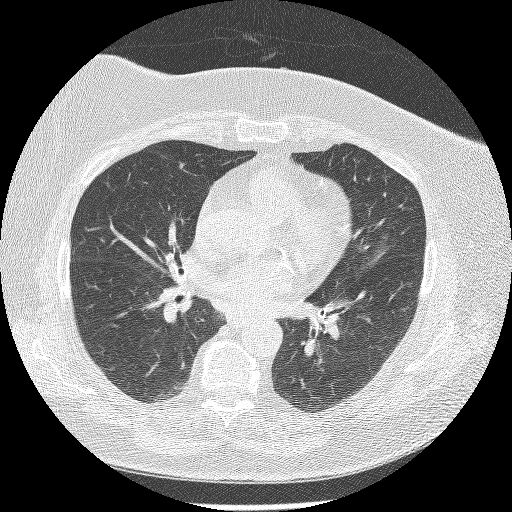
Axial chest CT slice 126 of 213 (counted from the lowest slice); tube voltage 120 kVp, convolution kernel BONE; slices 1.25 mm thick, image width 331 mm.
Pulmonary nodule outlined by three of the four readers, one of them on this slice; box left=110, top=367, right=115, bottom=371 (the one reader's outline on this slice); longest diameter on this slice 3.8 mm. Ratings across the readers, for the whole nodule: texture from 3/5 (part-solid) to 5/5 (solid) across the three readers; margin from 1/5 (indistinct) to 4/5 across the three readers; sphericity from 3/5 (ovoid) to 4/5 across the three readers; calcification absent, all three readers agreeing; internal structure soft tissue from all three readers; subtlety 3–4/5 (the readers disagree); malignancy likelihood 2–4/5 (the readers disagree). Scale key (1–5): texture non-solid→solid, margin indistinct→circumscribed, sphericity linear→round, subtlety extremely subtle→obvious, malignancy likelihood highly unlikely→highly suspicious of cancer. Box edges are in pixels from the top-left corner of the image.